Axial slice 127 of 509 of a chest CT (slice 1 is the lowest), reconstructed with the STANDARD kernel at 120 kVp; 1.25 mm slice thickness and 360 mm image width.
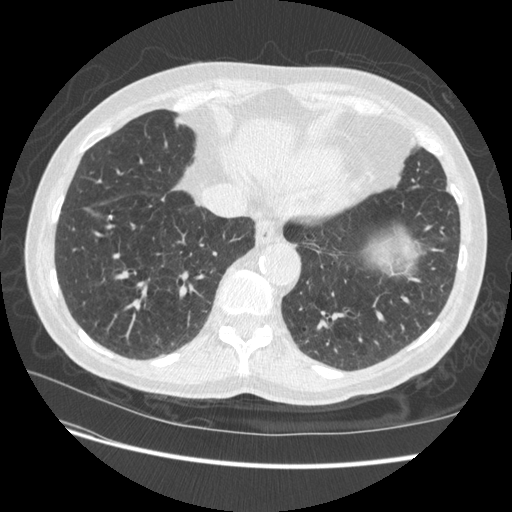
Pulmonary nodule, outlined by three of the four readers, two of them on this slice. Box on this slice left=107, top=215, right=113, bottom=219, the union of the readers' outlines on this slice; median longest diameter on this slice 2.9 mm (readers' outlines 1.6–4.3 mm). Ratings, median across the readers with their spread, for the whole nodule: texture 5/5 (solid) from all three readers; median margin 5/5 (circumscribed) (readers ranged 4/5 to 5/5 (circumscribed)); sphericity 3/5 (ovoid) at the median of three readers, spread 3/5 (ovoid) to 4/5; calcification solid calcification, all three readers agreeing; internal structure soft tissue from all three readers; median subtlety 5/5 (readers ranged 4–5); malignancy likelihood 1/5 from all three readers. Scale key (1–5): texture non-solid→solid, margin indistinct→circumscribed, sphericity linear→round, subtlety extremely subtle→obvious, malignancy likelihood highly unlikely→highly suspicious of cancer. Box edges are in pixels from the top-left corner of the image.